Chest CT, axial plane, 120 kVp, kernel STANDARD. Slice 51/149 from the bottom of the scan; thickness 2.50 mm; image width 380 mm.
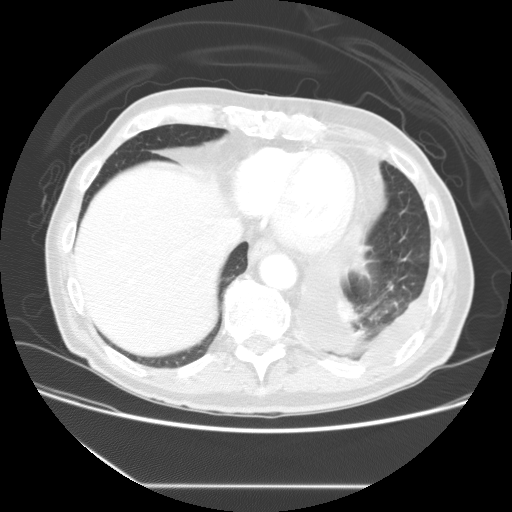
Pulmonary nodule outlined by one of the four readers; box left=387, top=282, right=394, bottom=292 (that reader's outline on this slice); longest diameter on this slice 8.0 mm. Ratings by that reader, for the whole nodule: texture 5/5 (solid); margin 5/5 (circumscribed); sphericity 5/5 (round); calcification absent; internal structure soft tissue; subtlety 3/5; malignancy likelihood 2/5. Scale key (1–5): texture non-solid→solid, margin indistinct→circumscribed, sphericity linear→round, subtlety extremely subtle→obvious, malignancy likelihood highly unlikely→highly suspicious of cancer. Box edges are in pixels from the top-left corner of the image.